Chest CT, axial plane, 120 kVp, kernel STANDARD. Slice 434/481 from the bottom of the scan; thickness 1.25 mm; image width 340 mm.
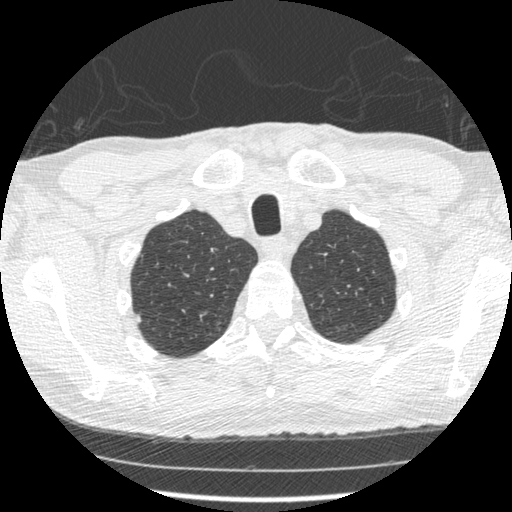
Pulmonary nodule, outlined by one of the four readers. Box on this slice left=136, top=314, right=141, bottom=322, that reader's outline on this slice; longest diameter on this slice 5.9 mm. That reader's ratings, for the whole nodule: texture 5/5 (solid); margin 2/5; sphericity 3/5 (ovoid); calcification absent; internal structure soft tissue; subtlety 4/5; malignancy likelihood 2/5. Scale key (1–5): texture non-solid→solid, margin indistinct→circumscribed, sphericity linear→round, subtlety extremely subtle→obvious, malignancy likelihood highly unlikely→highly suspicious of cancer. Box edges are in pixels from the top-left corner of the image.